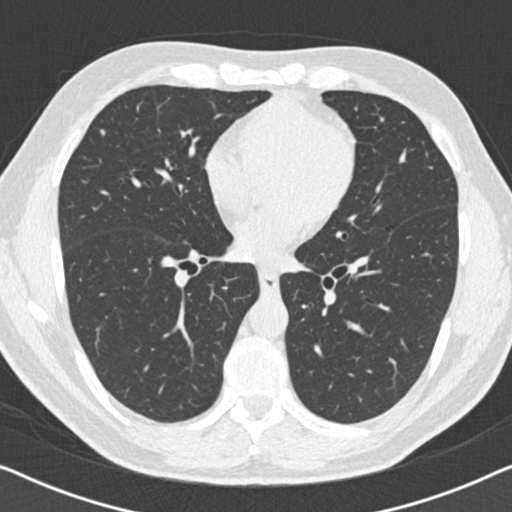
This is axial slice 100 of 204 (slice 1 is the lowest) of a chest CT; the image is 330 mm wide and the slice is 2.00 mm thick. Pulmonary nodule, outlined by one of the four readers. Box on this slice left=101, top=130, right=104, bottom=135, that reader's outline on this slice; longest diameter on this slice 3.8 mm. Ratings by that reader, for the whole nodule: texture 5/5 (solid); margin 5/5 (circumscribed); sphericity 3/5 (ovoid); calcification absent; internal structure soft tissue; subtlety 2/5; malignancy likelihood 2/5. Scale key (1–5): texture non-solid→solid, margin indistinct→circumscribed, sphericity linear→round, subtlety extremely subtle→obvious, malignancy likelihood highly unlikely→highly suspicious of cancer. Box edges are in pixels from the top-left corner of the image.
Acquired at 120 kVp and reconstructed with the B30f kernel.